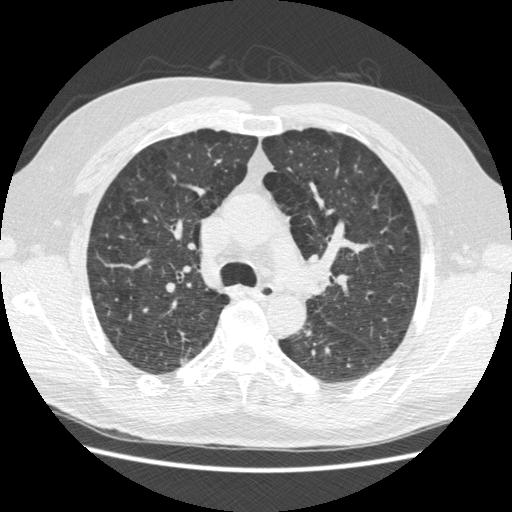
Axial chest CT slice 282 of 471 (counted from the lowest slice); 1.25 mm thick, image width 360 mm. Pulmonary nodule, outlined by one of the four readers. Box on this slice left=181, top=358, right=187, bottom=364, that reader's outline on this slice; longest diameter on this slice 5.5 mm. That reader's ratings, for the whole nodule: texture 2/5; margin 1/5 (indistinct); sphericity 3/5 (ovoid); calcification absent; internal structure soft tissue; subtlety 2/5; malignancy likelihood 3/5. Scale key (1–5): texture non-solid→solid, margin indistinct→circumscribed, sphericity linear→round, subtlety extremely subtle→obvious, malignancy likelihood highly unlikely→highly suspicious of cancer. Box edges are in pixels from the top-left corner of the image.
Acquired at 120 kVp and reconstructed with the STANDARD kernel.